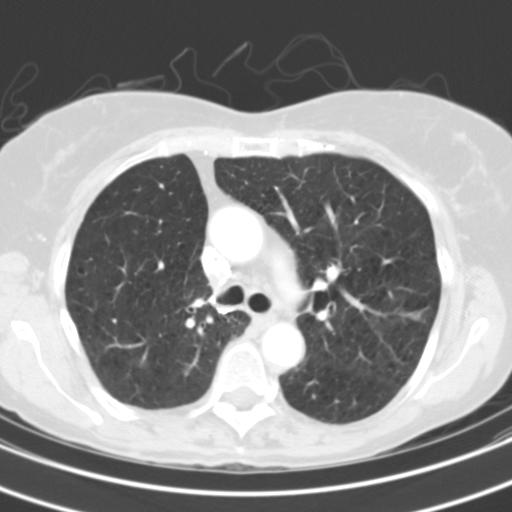
Chest CT, axial plane, 130 kVp, kernel B31s. Slice 74/111 from the bottom of the scan; thickness 3.00 mm; image width 294 mm.
Pulmonary nodule at left=408, top=312, right=420, bottom=321 (box = the union of the readers' outlines on this slice), outlined by three of the four readers; longest diameter on this slice 6.3 mm on average over the three outlines (4.2–7.5 mm). The readers' prevailing ratings and who disagreed, for the whole nodule: texture 5/5 (solid) from all three readers; margin split among the readers: 3/5 (one), 4/5 (one), 5/5 (circumscribed) (one); sphericity 4/5, all three readers agreeing; calcification absent, all three readers agreeing; internal structure soft tissue, all three readers agreeing; most readers (two of three) put subtlety at 5/5, others 4/5 (one); malignancy likelihood split among the readers: 2/5 (one), 4/5 (one), 5/5 (one). Scale key (1–5): texture non-solid→solid, margin indistinct→circumscribed, sphericity linear→round, subtlety extremely subtle→obvious, malignancy likelihood highly unlikely→highly suspicious of cancer. Box edges are in pixels from the top-left corner of the image.